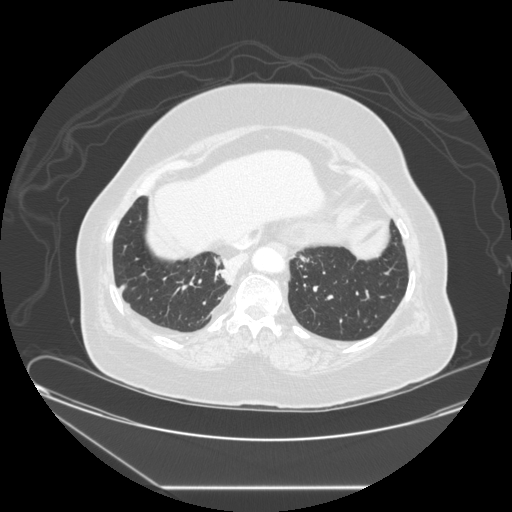
Chest CT, axial plane, 120 kVp, kernel STANDARD. Slice 77/257 from the bottom of the scan; thickness 1.25 mm; image width 436 mm.
Pulmonary nodule, outlined by three of the four readers. Box on this slice left=363, top=319, right=368, bottom=323, the union of the readers' outlines on this slice; longest diameter on this slice 4.0 mm on average over the three outlines (3.1–4.6 mm). The readers' prevailing ratings and who disagreed, for the whole nodule: texture 1/5 (non-solid), all three readers agreeing; most readers (two of three) put margin at 3/5, others 2/5 (one); sphericity 5/5 (round) from all three readers; calcification absent, all three readers agreeing; internal structure soft tissue, all three readers agreeing; subtlety 1/5 from all three readers; malignancy likelihood 3/5 by two of three readers; the rest gave 2/5 (one). Scale key (1–5): texture non-solid→solid, margin indistinct→circumscribed, sphericity linear→round, subtlety extremely subtle→obvious, malignancy likelihood highly unlikely→highly suspicious of cancer. Box edges are in pixels from the top-left corner of the image.